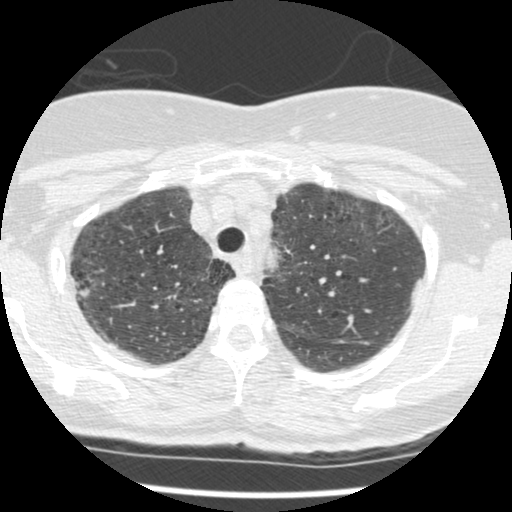
Slice 389/465 of a chest CT, counting up from the lowest; image width 300 mm, slice thickness 1.25 mm. Pulmonary nodule at left=79, top=289, right=89, bottom=297 (box = that reader's outline on this slice), outlined by one of the four readers; longest diameter on this slice 6.0 mm. That reader's ratings, for the whole nodule: texture 5/5 (solid); margin 4/5; sphericity 4/5; calcification absent; internal structure soft tissue; subtlety 3/5; malignancy likelihood 2/5. Scale key (1–5): texture non-solid→solid, margin indistinct→circumscribed, sphericity linear→round, subtlety extremely subtle→obvious, malignancy likelihood highly unlikely→highly suspicious of cancer. Box edges are in pixels from the top-left corner of the image.
Scan settings: 120 kVp, STANDARD reconstruction kernel.